One axial slice (424 of 535, counting up from the lowest) of a chest CT acquired at 120 kVp with the STANDARD kernel; the image is 340 mm wide and the slice is 1.25 mm thick.
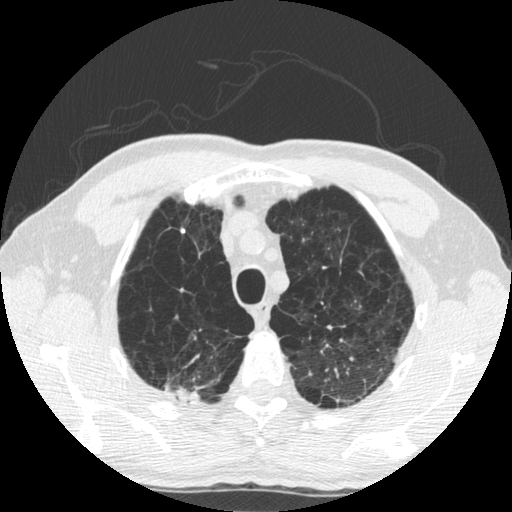
Pulmonary nodule at left=180, top=228, right=186, bottom=234 (box = the union of the readers' outlines on this slice), outlined by two of the four readers; the two outlines give a longest diameter on this slice between 3.9 and 4.2 mm. The readers' ratings, as ranges where they differ, for the whole nodule: texture 5/5 (solid), both readers agreeing; margin 5/5 (circumscribed) from both readers; sphericity from 4/5 to 5/5 (round) across the two readers; calcification solid calcification, both readers agreeing; internal structure soft tissue, both readers agreeing; subtlety rated between 2 and 4 out of 5 by the two readers; malignancy likelihood 1/5 from both readers. Scale key (1–5): texture non-solid→solid, margin indistinct→circumscribed, sphericity linear→round, subtlety extremely subtle→obvious, malignancy likelihood highly unlikely→highly suspicious of cancer. Box edges are in pixels from the top-left corner of the image.